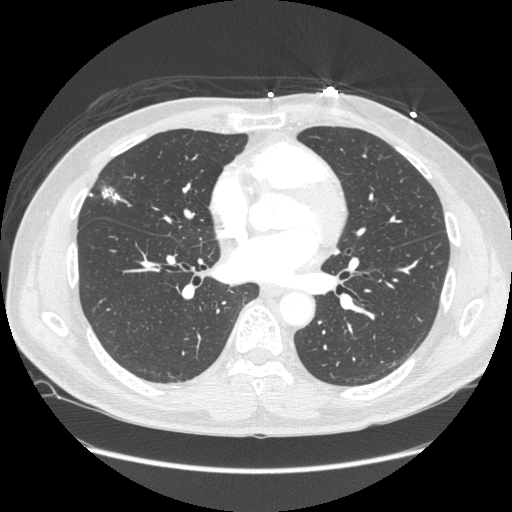
Axial slice 113 of 261 of a chest CT (slice 1 is the lowest), reconstructed with the STANDARD kernel at 120 kVp; 1.25 mm slice thickness and 400 mm image width.
Pulmonary nodule at left=101, top=185, right=121, bottom=201 (box = the union of the readers' outlines on this slice), outlined by all four readers; longest diameter on this slice 12.6–18.0 mm across the four outlines. Ratings across the readers, for the whole nodule: texture 5/5 (solid) from all four readers; margin from 4/5 to 5/5 (circumscribed) across the four readers; sphericity from 3/5 (ovoid) to 5/5 (round) across the four readers; calcification: solid calcification (three), absent (one); internal structure soft tissue from all four readers; subtlety 5/5, all four readers agreeing; malignancy likelihood 1–4/5 (the readers disagree). Scale key (1–5): texture non-solid→solid, margin indistinct→circumscribed, sphericity linear→round, subtlety extremely subtle→obvious, malignancy likelihood highly unlikely→highly suspicious of cancer. Box edges are in pixels from the top-left corner of the image.